Axial chest CT slice 90 of 214 (counted from the lowest slice); tube voltage 120 kVp, convolution kernel STANDARD; slices 1.25 mm thick, image width 450 mm.
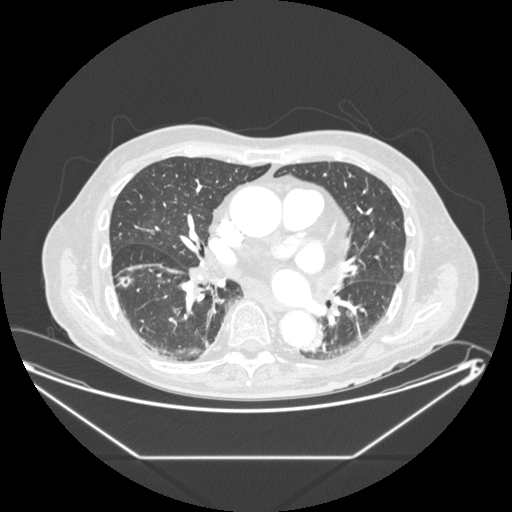
Pulmonary nodule at left=117, top=276, right=133, bottom=288 (box = the union of the readers' outlines on this slice), outlined by all four readers; median longest diameter on this slice 11.2 mm (readers' outlines 11.0–15.3 mm). Ratings, median across the readers with their spread, for the whole nodule: texture 5/5 (solid) at the median of four readers, spread 4/5 to 5/5 (solid); margin 3.5/5 at the median of four readers, spread 2/5 to 5/5 (circumscribed); sphericity 4.5/5 at the median of four readers, spread 4/5 to 5/5 (round); calcification absent from all four readers; internal structure soft tissue, all four readers agreeing; median subtlety 4/5 (readers ranged 4–5); median malignancy likelihood 3/5 (readers ranged 3–5). Scale key (1–5): texture non-solid→solid, margin indistinct→circumscribed, sphericity linear→round, subtlety extremely subtle→obvious, malignancy likelihood highly unlikely→highly suspicious of cancer. Box edges are in pixels from the top-left corner of the image.